Axial slice 178 of 350 of a chest CT (slice 1 is the lowest), reconstructed with the D kernel at 120 kVp; 2.00 mm slice thickness and 278 mm image width.
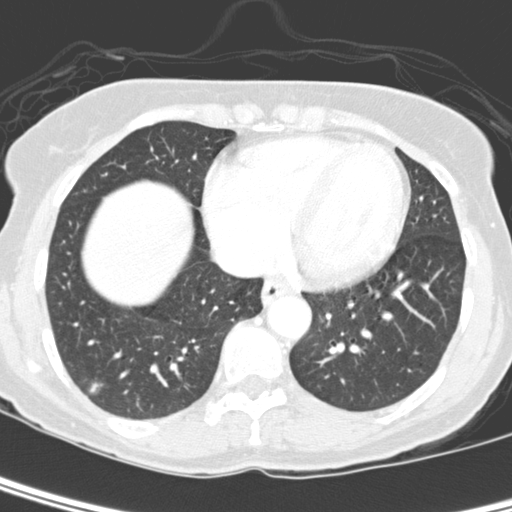
Pulmonary nodule outlined by two of the four readers; box left=88, top=380, right=102, bottom=395 (the union of the readers' outlines on this slice); longest diameter on this slice 9.2 mm on average over the two outlines (8.8–9.7 mm). The readers' prevailing ratings and who disagreed, for the whole nodule: texture split among the readers: 1/5 (non-solid) (one), 3/5 (part-solid) (one); margin split among the readers: 1/5 (indistinct) (one), 2/5 (one); sphericity 3/5 (ovoid), both readers agreeing; calcification absent from both readers; internal structure soft tissue from both readers; subtlety 2/5, both readers agreeing; malignancy likelihood 3/5 from both readers. Scale key (1–5): texture non-solid→solid, margin indistinct→circumscribed, sphericity linear→round, subtlety extremely subtle→obvious, malignancy likelihood highly unlikely→highly suspicious of cancer. Box edges are in pixels from the top-left corner of the image.